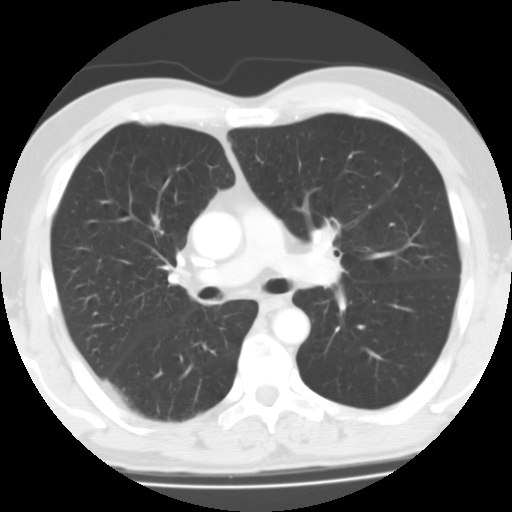
Axial chest CT slice 84 of 127 (counted from the lowest slice); tube voltage 135 kVp, convolution kernel FC01; slices 3.00 mm thick, image width 347 mm.
None of the four readers outlined a nodule of 3 mm or more on this slice.